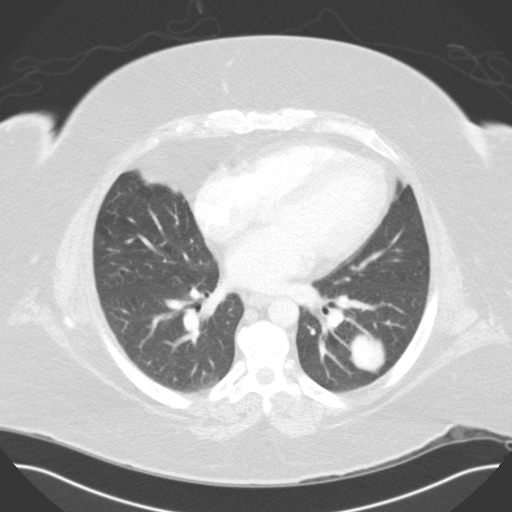
This is axial slice 71 of 117 (slice 1 is the lowest) of a chest CT; the image is 399 mm wide and the slice is 3.00 mm thick. Pulmonary nodule at left=350, top=335, right=386, bottom=373 (box = the union of the readers' outlines on this slice), outlined by two of the four readers; median longest diameter on this slice 32.6 mm (readers' outlines 31.7–33.5 mm). Ratings, median across the readers with their spread, for the whole nodule: texture 5/5 (solid), both readers agreeing; margin 5/5 (circumscribed) from both readers; sphericity 5/5 (round) from both readers; calcification split among the readers: laminated calcification (one), absent (one); internal structure soft tissue, both readers agreeing; subtlety 5/5, both readers agreeing; malignancy likelihood 2.5/5 at the median of two readers, spread 2–3. Scale key (1–5): texture non-solid→solid, margin indistinct→circumscribed, sphericity linear→round, subtlety extremely subtle→obvious, malignancy likelihood highly unlikely→highly suspicious of cancer. Box edges are in pixels from the top-left corner of the image.
Scan settings: 120 kVp, B31f reconstruction kernel.